Axial slice 74 of 131 of a chest CT (slice 1 is the lowest), reconstructed with the STANDARD kernel at 120 kVp; 2.50 mm slice thickness and 360 mm image width.
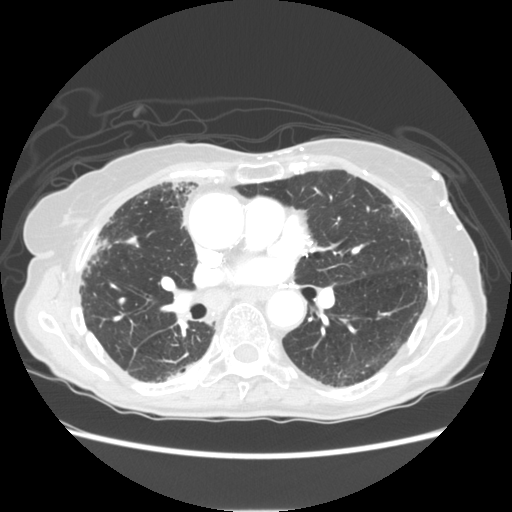
The readers outlined no nodule of 3 mm or more on this slice.